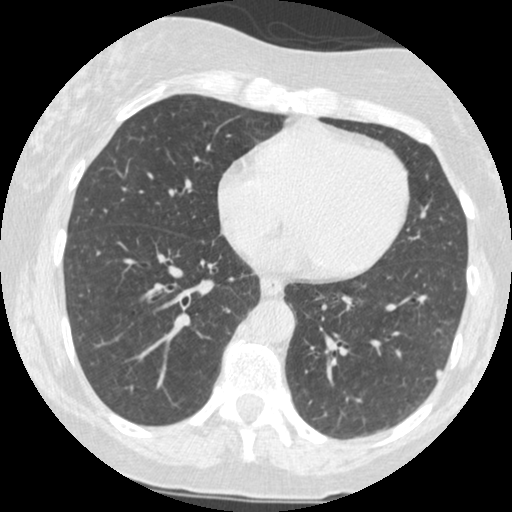
Chest CT, axial plane, 120 kVp, kernel STANDARD. Slice 176/484 from the bottom of the scan; thickness 1.25 mm; image width 300 mm.
Pulmonary nodule outlined by three of the four readers; box left=436, top=370, right=442, bottom=380 (the union of the readers' outlines on this slice); median longest diameter on this slice 6.3 mm (readers' outlines 4.8–6.3 mm). Ratings, median across the readers with their spread, for the whole nodule: texture 5/5 (solid) from all three readers; margin 5/5 (circumscribed) at the median of three readers, spread 4/5 to 5/5 (circumscribed); median sphericity 4/5 (readers ranged 3/5 (ovoid) to 4/5); calcification absent, all three readers agreeing; internal structure soft tissue from all three readers; subtlety 4/5 at the median of three readers, spread 3–4; malignancy likelihood 3/5 at the median of three readers, spread 1–3. Scale key (1–5): texture non-solid→solid, margin indistinct→circumscribed, sphericity linear→round, subtlety extremely subtle→obvious, malignancy likelihood highly unlikely→highly suspicious of cancer. Box edges are in pixels from the top-left corner of the image.